Chest CT, axial plane, 120 kVp, kernel B45f. Slice 51/96 from the bottom of the scan; thickness 3.00 mm; image width 330 mm.
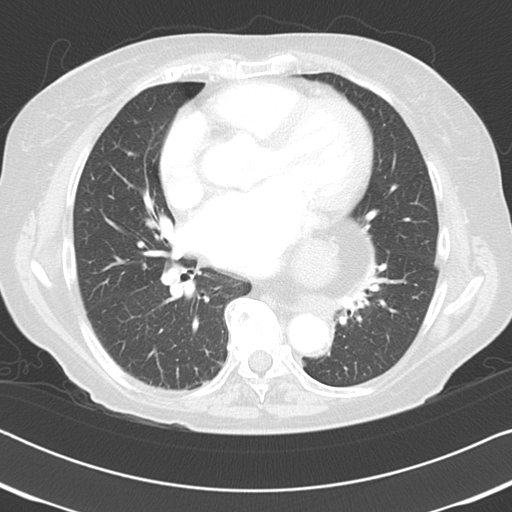
Pulmonary nodule, outlined by all four readers, three of them on this slice. Box on this slice left=220, top=363, right=223, bottom=365, the union of the readers' outlines on this slice; longest diameter on this slice 2.0 mm on average over the three outlines (2.0 mm). The readers' prevailing ratings and who disagreed, for the whole nodule: texture 5/5 (solid) from all four readers; margin 5/5 (circumscribed), all four readers agreeing; most readers (three of four) put sphericity at 3/5 (ovoid), others 5/5 (round) (one); calcification absent from all four readers; internal structure soft tissue from all four readers; subtlety 4/5 by two of four readers; the rest gave 3/5 (one), 5/5 (one); most readers (three of four) put malignancy likelihood at 3/5, others 2/5 (one). Scale key (1–5): texture non-solid→solid, margin indistinct→circumscribed, sphericity linear→round, subtlety extremely subtle→obvious, malignancy likelihood highly unlikely→highly suspicious of cancer. Box edges are in pixels from the top-left corner of the image.